Chest CT, axial plane, 120 kVp, kernel BONE. Slice 73/246 from the bottom of the scan; thickness 1.25 mm; image width 290 mm.
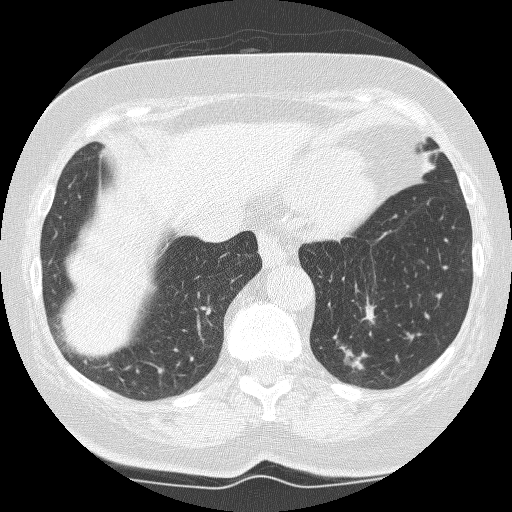
Pulmonary nodule, outlined by all four readers. Box on this slice left=361, top=296, right=377, bottom=325, the union of the readers' outlines on this slice; median longest diameter on this slice 10.6 mm (readers' outlines 7.4–16.9 mm). Median ratings and the readers' spread, for the whole nodule: texture 5/5 (solid) from all four readers; median margin 3/5 (readers ranged 2/5 to 4/5); sphericity 3.5/5 at the median of four readers, spread 2/5 to 4/5; calcification absent from all four readers; internal structure soft tissue from all four readers; median subtlety 4.5/5 (readers ranged 4–5); malignancy likelihood 4.5/5 at the median of four readers, spread 3–5. Scale key (1–5): texture non-solid→solid, margin indistinct→circumscribed, sphericity linear→round, subtlety extremely subtle→obvious, malignancy likelihood highly unlikely→highly suspicious of cancer. Box edges are in pixels from the top-left corner of the image.